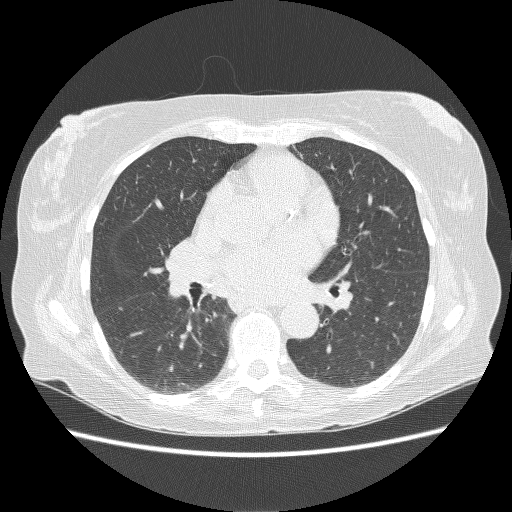
Axial chest CT slice 133 of 259 (counted from the lowest slice); tube voltage 120 kVp, convolution kernel BONE; slices 1.25 mm thick, image width 360 mm.
This slice carries no reader outline of a nodule 3 mm or larger.